Chest CT, axial plane, 120 kVp, kernel B30f. Slice 208/536 from the bottom of the scan; thickness 0.75 mm; image width 336 mm.
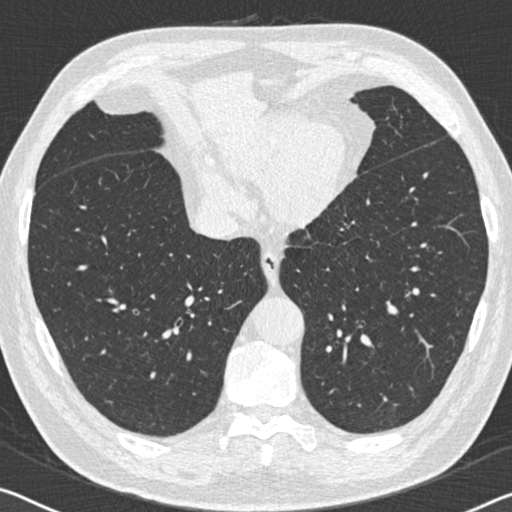
This slice carries no reader outline of a nodule 3 mm or larger.